One axial slice (226 of 258, counting up from the lowest) of a chest CT acquired at 120 kVp with the STANDARD kernel; the image is 440 mm wide and the slice is 1.25 mm thick.
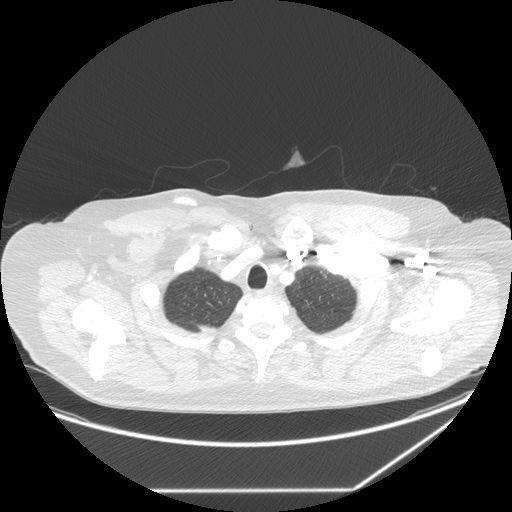
Pulmonary nodule at left=320, top=271, right=327, bottom=279 (box = the one reader's outline on this slice), outlined by all four readers, one of them on this slice; longest diameter on this slice 8.6 mm. Ratings, median across the readers with their spread, for the whole nodule: texture 5/5 (solid) from all four readers; margin 4.5/5 at the median of four readers, spread 4/5 to 5/5 (circumscribed); sphericity 3.5/5 at the median of four readers, spread 3/5 (ovoid) to 5/5 (round); calcification absent from all four readers; internal structure soft tissue from all four readers; subtlety 5/5 at the median of four readers, spread 4–5; median malignancy likelihood 3.5/5 (readers ranged 3–4). Scale key (1–5): texture non-solid→solid, margin indistinct→circumscribed, sphericity linear→round, subtlety extremely subtle→obvious, malignancy likelihood highly unlikely→highly suspicious of cancer. Box edges are in pixels from the top-left corner of the image.